Chest CT, axial plane, 120 kVp, kernel BONE. Slice 212/241 from the bottom of the scan; thickness 1.25 mm; image width 300 mm.
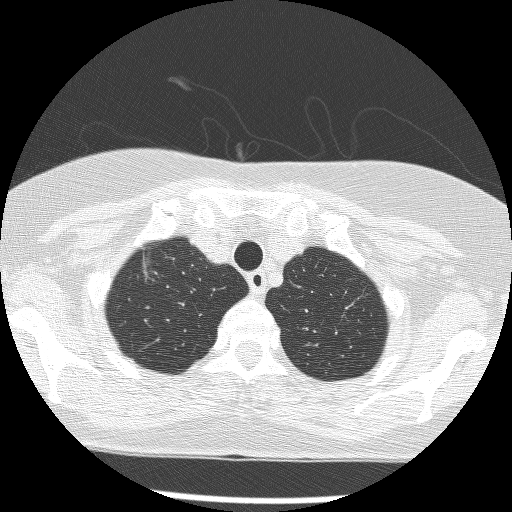
Pulmonary nodule, outlined by all four readers, three of them on this slice. Box on this slice left=141, top=253, right=152, bottom=276, the union of the readers' outlines on this slice; longest diameter on this slice 10.4 mm on average over the three outlines (7.6–13.8 mm). Ratings, by the readers' most common answer with dissent counted, for the whole nodule: texture split among the readers: 1/5 (non-solid) (two), 2/5 (two); margin 2/5 by three of four readers; the rest gave 3/5 (one); sphericity 3/5 (ovoid) by two of four readers; the rest gave 2/5 (one), 4/5 (one); calcification absent from all four readers; internal structure soft tissue, all four readers agreeing; subtlety split among the readers: 4/5 (two), 5/5 (two); most readers (three of four) put malignancy likelihood at 5/5, others 3/5 (one). Scale key (1–5): texture non-solid→solid, margin indistinct→circumscribed, sphericity linear→round, subtlety extremely subtle→obvious, malignancy likelihood highly unlikely→highly suspicious of cancer. Box edges are in pixels from the top-left corner of the image.